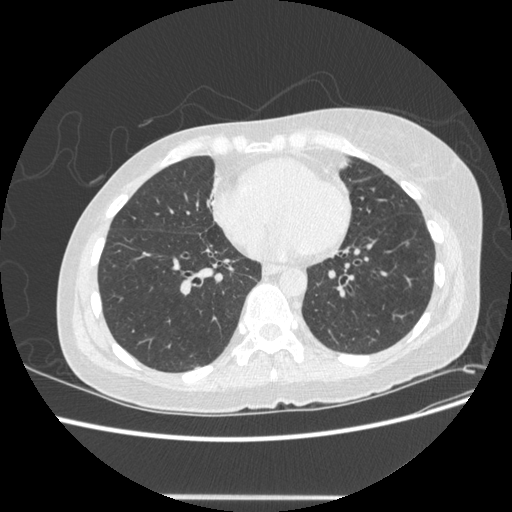
Axial slice 184 of 500 of a chest CT (slice 1 is the lowest), reconstructed with the STANDARD kernel at 120 kVp; 1.25 mm slice thickness and 360 mm image width.
The readers outlined no nodule of 3 mm or more on this slice.